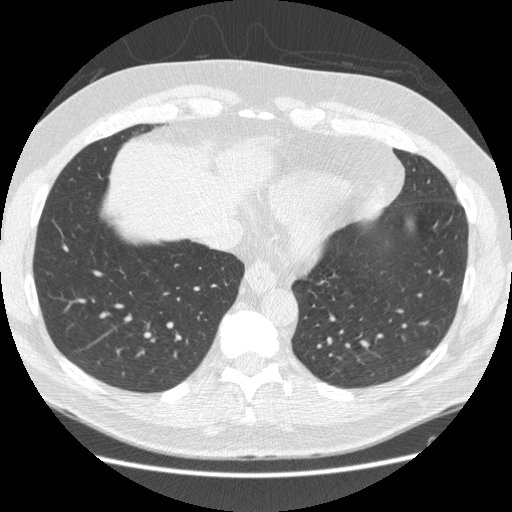
Axial chest CT slice 185 of 538 (counted from the lowest slice); tube voltage 120 kVp, convolution kernel STANDARD; slices 1.25 mm thick, image width 380 mm.
Pulmonary nodule, outlined by three of the four readers, two of them on this slice. Box on this slice left=425, top=349, right=430, bottom=355, the union of the readers' outlines on this slice; longest diameter on this slice 4.8–5.0 mm across the two outlines. The readers' ratings, as ranges where they differ, for the whole nodule: texture from 4/5 to 5/5 (solid) across the three readers; margin from 1/5 (indistinct) to 5/5 (circumscribed) across the three readers; sphericity from 3/5 (ovoid) to 5/5 (round) across the three readers; calcification absent, all three readers agreeing; internal structure soft tissue, all three readers agreeing; subtlety 2–5/5 (the readers disagree); malignancy likelihood from 2/5 to 4/5 across the three readers. Scale key (1–5): texture non-solid→solid, margin indistinct→circumscribed, sphericity linear→round, subtlety extremely subtle→obvious, malignancy likelihood highly unlikely→highly suspicious of cancer. Box edges are in pixels from the top-left corner of the image.